Axial chest CT slice 402 of 633 (counted from the lowest slice); tube voltage 120 kVp, convolution kernel B30f; slices 0.60 mm thick, image width 277 mm.
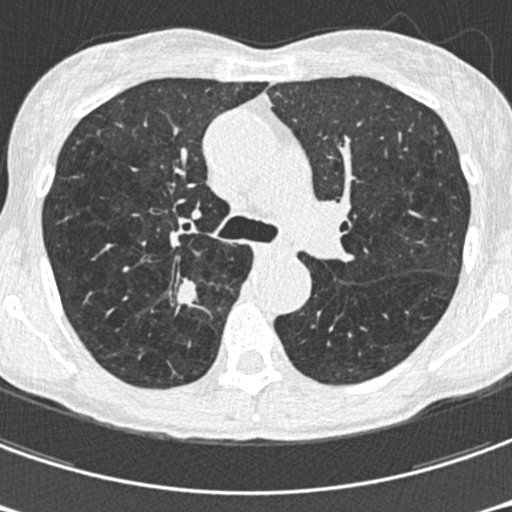
Pulmonary nodule at left=177, top=277, right=197, bottom=306 (box = the union of the readers' outlines on this slice), outlined by all four readers; longest diameter on this slice 13.8–15.1 mm across the four outlines. The readers' ratings, as ranges where they differ, for the whole nodule: texture 5/5 (solid), all four readers agreeing; margin from 1/5 (indistinct) to 3/5 across the four readers; sphericity from 2/5 to 4/5 across the four readers; calcification absent from all four readers; internal structure soft tissue from all four readers; subtlety 4–5/5 (the readers disagree); malignancy likelihood 4–5/5 (the readers disagree). Scale key (1–5): texture non-solid→solid, margin indistinct→circumscribed, sphericity linear→round, subtlety extremely subtle→obvious, malignancy likelihood highly unlikely→highly suspicious of cancer. Box edges are in pixels from the top-left corner of the image.